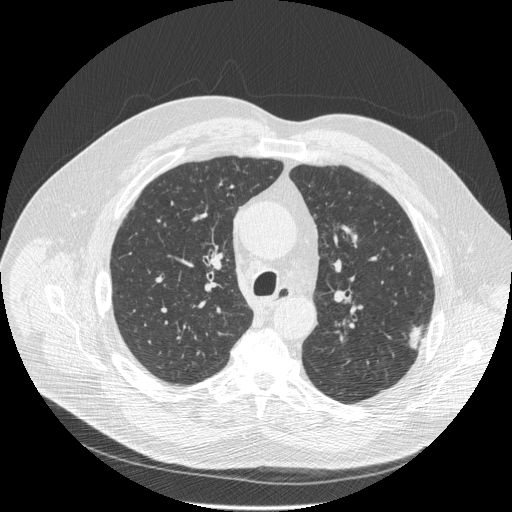
Chest CT, axial plane, 120 kVp, kernel STANDARD. Slice 342/516 from the bottom of the scan; thickness 1.25 mm; image width 420 mm.
Pulmonary nodule outlined by three of the four readers; box left=408, top=324, right=424, bottom=351 (the union of the readers' outlines on this slice); median longest diameter on this slice 22.0 mm (readers' outlines 18.7–23.9 mm). Ratings, median across the readers with their spread, for the whole nodule: median texture 4/5 (readers ranged 3/5 (part-solid) to 5/5 (solid)); median margin 3/5 (readers ranged 3/5 to 4/5); sphericity 2/5 from all three readers; calcification absent from all three readers; internal structure soft tissue, all three readers agreeing; subtlety 5/5, all three readers agreeing; malignancy likelihood 4/5 from all three readers. Scale key (1–5): texture non-solid→solid, margin indistinct→circumscribed, sphericity linear→round, subtlety extremely subtle→obvious, malignancy likelihood highly unlikely→highly suspicious of cancer. Box edges are in pixels from the top-left corner of the image.